Axial chest CT slice 93 of 477 (counted from the lowest slice); tube voltage 120 kVp, convolution kernel STANDARD; slices 1.25 mm thick, image width 360 mm.
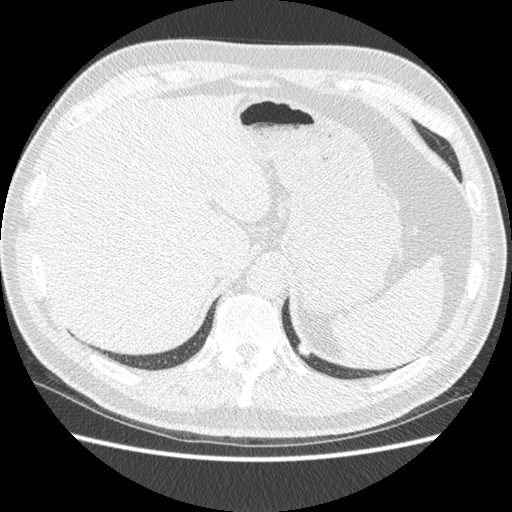
Pulmonary nodule, outlined by all four readers. Box on this slice left=297, top=343, right=310, bottom=359, the union of the readers' outlines on this slice; median longest diameter on this slice 10.9 mm (readers' outlines 10.0–12.9 mm). Median ratings and the readers' spread, for the whole nodule: texture 5/5 (solid) from all four readers; margin 4/5 at the median of four readers, spread 4/5 to 5/5 (circumscribed); median sphericity 3.5/5 (readers ranged 3/5 (ovoid) to 5/5 (round)); calcification split among the readers: solid calcification (one), non-central calcification (one), central calcification (one), absent (one); internal structure soft tissue from all four readers; subtlety 4/5 at the median of four readers, spread 3–5; median malignancy likelihood 1.5/5 (readers ranged 1–2). Scale key (1–5): texture non-solid→solid, margin indistinct→circumscribed, sphericity linear→round, subtlety extremely subtle→obvious, malignancy likelihood highly unlikely→highly suspicious of cancer. Box edges are in pixels from the top-left corner of the image.